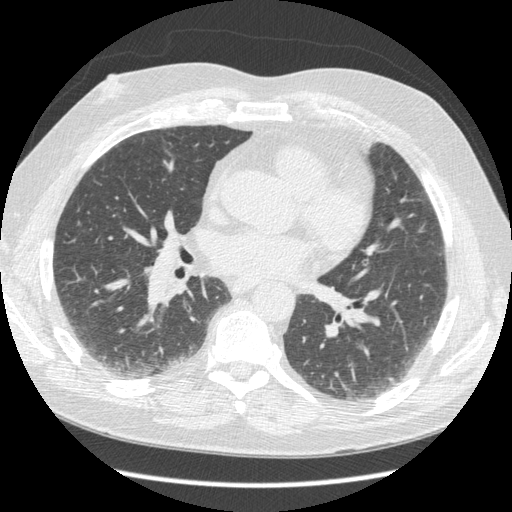
This is axial slice 192 of 429 (slice 1 is the lowest) of a chest CT; the image is 360 mm wide and the slice is 1.25 mm thick. Pulmonary nodule, outlined by three of the four readers, one of them on this slice. Box on this slice left=387, top=377, right=393, bottom=380, the one reader's outline on this slice; longest diameter on this slice 4.4 mm. Ratings, median across the readers with their spread, for the whole nodule: texture 5/5 (solid), all three readers agreeing; margin 5/5 (circumscribed) at the median of three readers, spread 4/5 to 5/5 (circumscribed); median sphericity 5/5 (round) (readers ranged 3/5 (ovoid) to 5/5 (round)); calcification: absent (two), non-central calcification (one); internal structure soft tissue from all three readers; subtlety 4/5 at the median of three readers, spread 2–5; malignancy likelihood 2/5 at the median of three readers, spread 2–4. Scale key (1–5): texture non-solid→solid, margin indistinct→circumscribed, sphericity linear→round, subtlety extremely subtle→obvious, malignancy likelihood highly unlikely→highly suspicious of cancer. Box edges are in pixels from the top-left corner of the image.
Scan settings: 120 kVp, STANDARD reconstruction kernel.